One axial slice (70 of 100, counting up from the lowest) of a chest CT acquired at 135 kVp with the FC01 kernel; the image is 276 mm wide and the slice is 3.00 mm thick.
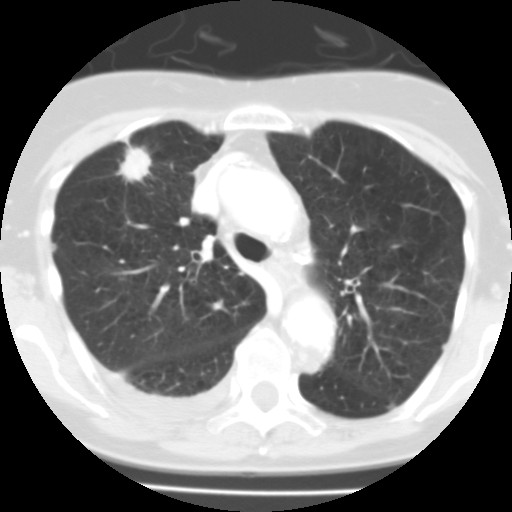
Pulmonary nodule outlined by all four readers; box left=113, top=142, right=160, bottom=188 (the union of the readers' outlines on this slice); longest diameter on this slice 20.3–28.3 mm across the four outlines. The readers' ratings, as ranges where they differ, for the whole nodule: texture from 4/5 to 5/5 (solid) across the four readers; margin from 1/5 (indistinct) to 4/5 across the four readers; sphericity from 3/5 (ovoid) to 5/5 (round) across the four readers; calcification absent from all four readers; internal structure soft tissue, all four readers agreeing; subtlety 5/5 from all four readers; malignancy likelihood rated between 4 and 5 out of 5 by the four readers. Scale key (1–5): texture non-solid→solid, margin indistinct→circumscribed, sphericity linear→round, subtlety extremely subtle→obvious, malignancy likelihood highly unlikely→highly suspicious of cancer. Box edges are in pixels from the top-left corner of the image.